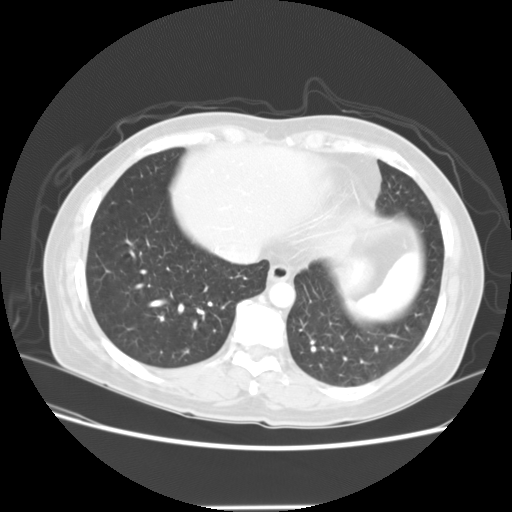
Chest CT, axial plane, 120 kVp, kernel STANDARD. Slice 58/133 from the bottom of the scan; thickness 2.50 mm; image width 360 mm.
Pulmonary nodule, outlined by all four readers, two of them on this slice. Box on this slice left=181, top=348, right=189, bottom=354, the union of the readers' outlines on this slice; longest diameter on this slice 5.5 mm on average over the two outlines (5.0–6.0 mm). Ratings, by the readers' most common answer with dissent counted, for the whole nodule: texture 5/5 (solid) by two of four readers; the rest gave 3/5 (part-solid) (one), 4/5 (one); margin split among the readers: 4/5 (two), 5/5 (circumscribed) (two); most readers (three of four) put sphericity at 4/5, others 5/5 (round) (one); calcification absent from all four readers; internal structure soft tissue from all four readers; subtlety split among the readers: 3/5 (two), 4/5 (two); malignancy likelihood split among the readers: 2/5 (two), 3/5 (two). Scale key (1–5): texture non-solid→solid, margin indistinct→circumscribed, sphericity linear→round, subtlety extremely subtle→obvious, malignancy likelihood highly unlikely→highly suspicious of cancer. Box edges are in pixels from the top-left corner of the image.